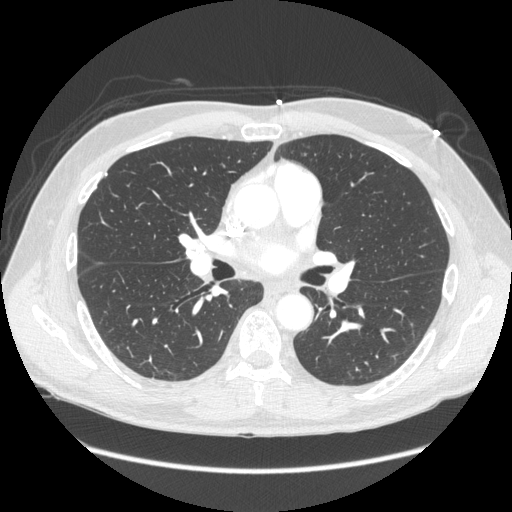
Chest CT, axial plane, 120 kVp, kernel STANDARD. Slice 136/261 from the bottom of the scan; thickness 1.25 mm; image width 400 mm.
Pulmonary nodule outlined by one of the four readers; box left=105, top=172, right=108, bottom=176 (that reader's outline on this slice); longest diameter on this slice 3.5 mm. That reader's ratings, for the whole nodule: texture 5/5 (solid); margin 5/5 (circumscribed); sphericity 2/5; calcification solid calcification; internal structure soft tissue; subtlety 3/5; malignancy likelihood 1/5. Scale key (1–5): texture non-solid→solid, margin indistinct→circumscribed, sphericity linear→round, subtlety extremely subtle→obvious, malignancy likelihood highly unlikely→highly suspicious of cancer. Box edges are in pixels from the top-left corner of the image.